Axial chest CT slice 193 of 238 (counted from the lowest slice); tube voltage 120 kVp, convolution kernel BONE; slices 1.25 mm thick, image width 360 mm.
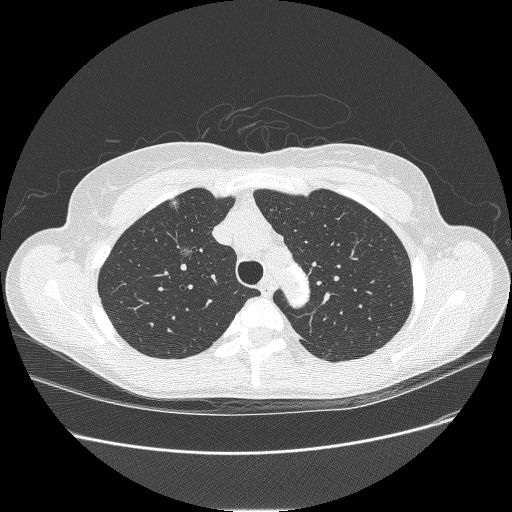
Three pulmonary nodules on this slice, listed from the image's left to its right. (1) Pulmonary nodule at left=168, top=198, right=180, bottom=211 (box = the union of the readers' outlines on this slice), outlined by all four readers; median longest diameter on this slice 9.2 mm (readers' outlines 7.6–9.6 mm). Ratings, median across the readers with their spread, for the whole nodule: texture 1/5 (non-solid) at the median of four readers, spread 1/5 (non-solid) to 3/5 (part-solid); margin 1/5 (indistinct) at the median of four readers, spread 1/5 (indistinct) to 5/5 (circumscribed); sphericity 4/5 at the median of four readers, spread 3/5 (ovoid) to 5/5 (round); calcification absent, all four readers agreeing; internal structure soft tissue, all four readers agreeing; subtlety 3.5/5 at the median of four readers, spread 2–4; median malignancy likelihood 3.5/5 (readers ranged 2–4). (2) Pulmonary nodule at left=180, top=247, right=193, bottom=260 (box = the union of the readers' outlines on this slice), outlined by all four readers; median longest diameter on this slice 8.4 mm (readers' outlines 7.2–10.7 mm). Ratings, median across the readers with their spread, for the whole nodule: texture 1/5 (non-solid) at the median of four readers, spread 1/5 (non-solid) to 3/5 (part-solid); margin 1.5/5 at the median of four readers, spread 1/5 (indistinct) to 5/5 (circumscribed); median sphericity 4.5/5 (readers ranged 3/5 (ovoid) to 5/5 (round)); calcification absent from all four readers; internal structure soft tissue from all four readers; subtlety 3.5/5 at the median of four readers, spread 2–4; malignancy likelihood 3.5/5 at the median of four readers, spread 2–4. (3) Pulmonary nodule, outlined by all four readers, one of them on this slice. Box on this slice left=399, top=260, right=404, bottom=265, the one reader's outline on this slice; longest diameter on this slice 5.0 mm. The readers' ratings, as ranges where they differ, for the whole nodule: texture from 1/5 (non-solid) to 3/5 (part-solid) across the four readers; margin from 1/5 (indistinct) to 4/5 across the four readers; sphericity 4/5, all four readers agreeing; calcification absent from all four readers; internal structure soft tissue from all four readers; subtlety from 2/5 to 4/5 across the four readers; malignancy likelihood 3–4/5 (the readers disagree). Scale key (1–5): texture non-solid→solid, margin indistinct→circumscribed, sphericity linear→round, subtlety extremely subtle→obvious, malignancy likelihood highly unlikely→highly suspicious of cancer. Box edges are in pixels from the top-left corner of the image.